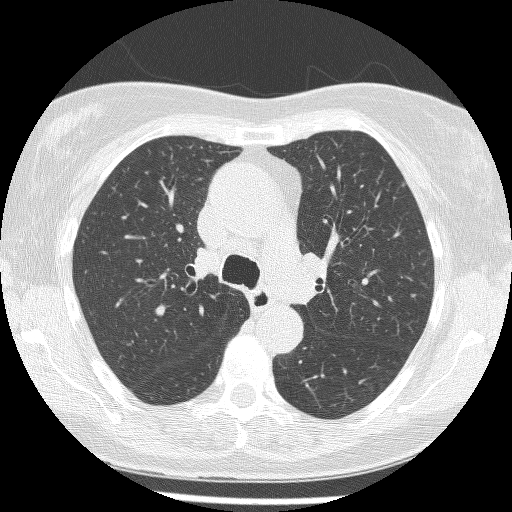
This is axial slice 169 of 241 (slice 1 is the lowest) of a chest CT; the image is 302 mm wide and the slice is 1.25 mm thick. This slice carries no reader outline of a nodule 3 mm or larger.
Acquired at 120 kVp and reconstructed with the BONE kernel.